One axial slice (497 of 764, counting up from the lowest) of a chest CT acquired at 120 kVp with the B31f kernel; the image is 331 mm wide and the slice is 1.00 mm thick.
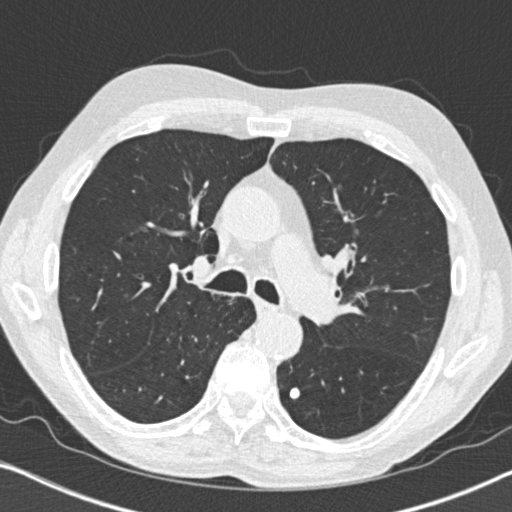
Pulmonary nodule at left=288, top=386, right=301, bottom=401 (box = the union of the readers' outlines on this slice), outlined by all four readers; the four outlines give a longest diameter on this slice between 7.6 and 10.0 mm. Ratings across the readers, for the whole nodule: texture 5/5 (solid), all four readers agreeing; margin 5/5 (circumscribed) from all four readers; sphericity from 4/5 to 5/5 (round) across the four readers; calcification solid calcification, all four readers agreeing; internal structure soft tissue from all four readers; subtlety 5/5, all four readers agreeing; malignancy likelihood 1/5, all four readers agreeing. Scale key (1–5): texture non-solid→solid, margin indistinct→circumscribed, sphericity linear→round, subtlety extremely subtle→obvious, malignancy likelihood highly unlikely→highly suspicious of cancer. Box edges are in pixels from the top-left corner of the image.